Chest CT, axial plane, 120 kVp, kernel B31f. Slice 47/125 from the bottom of the scan; thickness 3.00 mm; image width 374 mm.
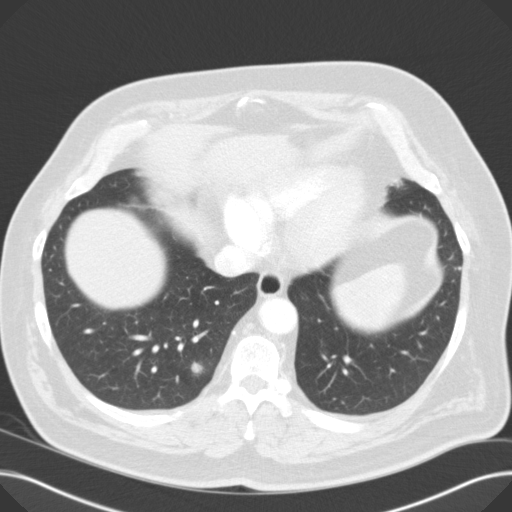
Pulmonary nodule outlined by three of the four readers; box left=190, top=361, right=205, bottom=376 (the union of the readers' outlines on this slice); longest diameter on this slice 9.5–12.4 mm across the three outlines. Ratings across the readers, for the whole nodule: texture from 2/5 to 5/5 (solid) across the three readers; margin from 2/5 to 3/5 across the three readers; sphericity from 4/5 to 5/5 (round) across the three readers; calcification absent from all three readers; internal structure soft tissue from all three readers; subtlety rated between 3 and 5 out of 5 by the three readers; malignancy likelihood rated between 3 and 4 out of 5 by the three readers. Scale key (1–5): texture non-solid→solid, margin indistinct→circumscribed, sphericity linear→round, subtlety extremely subtle→obvious, malignancy likelihood highly unlikely→highly suspicious of cancer. Box edges are in pixels from the top-left corner of the image.